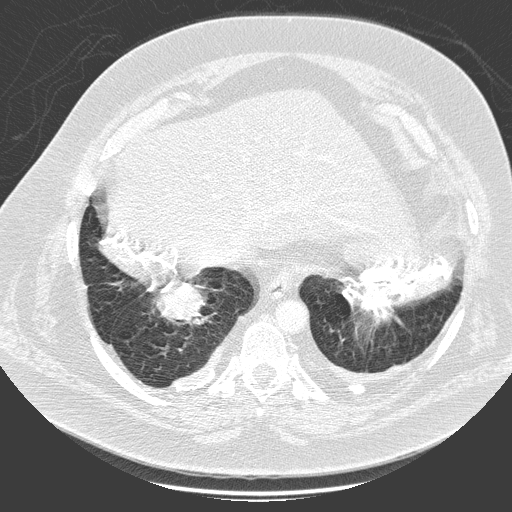
This is axial slice 53 of 280 (slice 1 is the lowest) of a chest CT; the image is 410 mm wide and the slice is 1.00 mm thick. Pulmonary nodule, outlined by one of the four readers. Box on this slice left=154, top=285, right=205, bottom=325, that reader's outline on this slice; longest diameter on this slice 42.6 mm. That reader's ratings, for the whole nodule: texture 5/5 (solid); margin 4/5; sphericity 5/5 (round); calcification non-central calcification; internal structure soft tissue; subtlety 5/5; malignancy likelihood 5/5. Scale key (1–5): texture non-solid→solid, margin indistinct→circumscribed, sphericity linear→round, subtlety extremely subtle→obvious, malignancy likelihood highly unlikely→highly suspicious of cancer. Box edges are in pixels from the top-left corner of the image.
Acquired at 140 kVp and reconstructed with the D kernel.